Axial chest CT slice 179 of 308 (counted from the lowest slice); tube voltage 120 kVp, convolution kernel B45f; slices 1.00 mm thick, image width 300 mm.
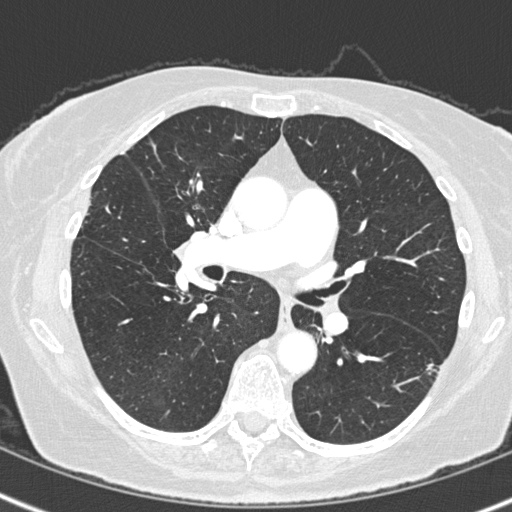
Pulmonary nodule at left=425, top=361, right=440, bottom=375 (box = the union of the readers' outlines on this slice), outlined by all four readers, two of them on this slice; longest diameter on this slice 7.4 mm on average over the two outlines (5.5–9.3 mm). The readers' prevailing ratings and who disagreed, for the whole nodule: most readers (three of four) put texture at 5/5 (solid), others 4/5 (one); margin 4/5 by three of four readers; the rest gave 3/5 (one); sphericity 3/5 (ovoid) by two of four readers; the rest gave 4/5 (one), 5/5 (round) (one); calcification absent, all four readers agreeing; internal structure soft tissue from all four readers; subtlety 5/5 by three of four readers; the rest gave 4/5 (one); malignancy likelihood split among the readers: 4/5 (two), 5/5 (two). Scale key (1–5): texture non-solid→solid, margin indistinct→circumscribed, sphericity linear→round, subtlety extremely subtle→obvious, malignancy likelihood highly unlikely→highly suspicious of cancer. Box edges are in pixels from the top-left corner of the image.